Axial chest CT slice 168 of 417 (counted from the lowest slice); tube voltage 120 kVp, convolution kernel STANDARD; slices 1.25 mm thick, image width 360 mm.
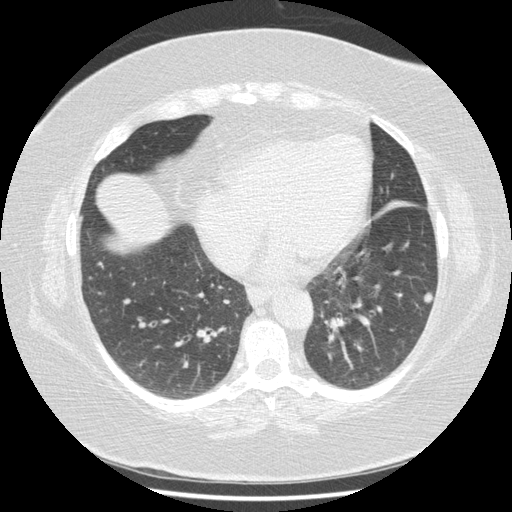
Pulmonary nodule, outlined by all four readers. Box on this slice left=422, top=291, right=433, bottom=304, the union of the readers' outlines on this slice; longest diameter on this slice 8.7 mm on average over the four outlines (8.2–9.6 mm). The readers' prevailing ratings and who disagreed, for the whole nodule: texture 5/5 (solid), all four readers agreeing; margin split among the readers: 4/5 (two), 5/5 (circumscribed) (two); sphericity 3/5 (ovoid) by three of four readers; the rest gave 4/5 (one); calcification absent, all four readers agreeing; internal structure soft tissue from all four readers; subtlety 5/5 by three of four readers; the rest gave 4/5 (one); most readers (three of four) put malignancy likelihood at 3/5, others 4/5 (one). Scale key (1–5): texture non-solid→solid, margin indistinct→circumscribed, sphericity linear→round, subtlety extremely subtle→obvious, malignancy likelihood highly unlikely→highly suspicious of cancer. Box edges are in pixels from the top-left corner of the image.